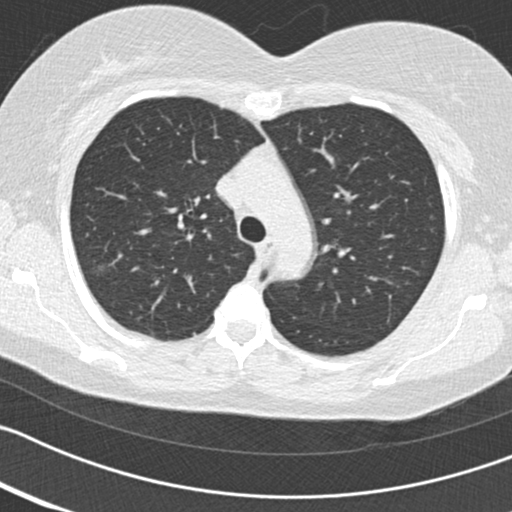
Axial chest CT slice 117 of 161 (counted from the lowest slice); tube voltage 120 kVp, convolution kernel B30f; slices 2.00 mm thick, image width 300 mm.
Pulmonary nodule, outlined by all four readers, one of them on this slice. Box on this slice left=96, top=264, right=104, bottom=270, the one reader's outline on this slice; longest diameter on this slice 5.0 mm. Ratings, median across the readers with their spread, for the whole nodule: texture 5/5 (solid) at the median of four readers, spread 4/5 to 5/5 (solid); median margin 5/5 (circumscribed) (readers ranged 4/5 to 5/5 (circumscribed)); sphericity 5/5 (round) from all four readers; calcification split among the readers: central calcification (two), absent (two); internal structure soft tissue, all four readers agreeing; subtlety 5/5, all four readers agreeing; median malignancy likelihood 2/5 (readers ranged 1–3). Scale key (1–5): texture non-solid→solid, margin indistinct→circumscribed, sphericity linear→round, subtlety extremely subtle→obvious, malignancy likelihood highly unlikely→highly suspicious of cancer. Box edges are in pixels from the top-left corner of the image.